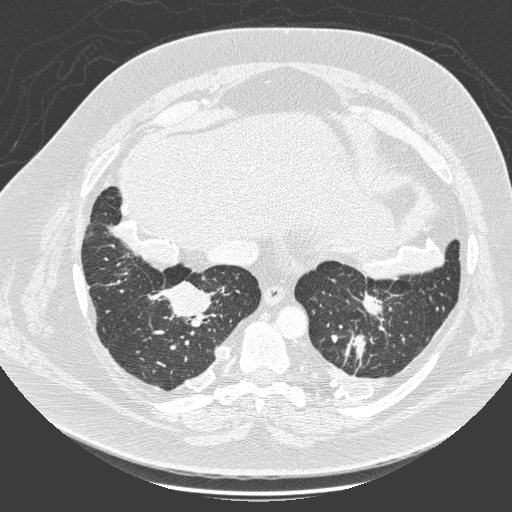
Axial chest CT slice 67 of 280 (counted from the lowest slice); tube voltage 140 kVp, convolution kernel D; slices 1.00 mm thick, image width 410 mm.
Pulmonary nodule, outlined by one of the four readers. Box on this slice left=170, top=281, right=214, bottom=317, that reader's outline on this slice; longest diameter on this slice 35.5 mm. Ratings by that reader, for the whole nodule: texture 5/5 (solid); margin 4/5; sphericity 5/5 (round); calcification non-central calcification; internal structure soft tissue; subtlety 5/5; malignancy likelihood 5/5. Scale key (1–5): texture non-solid→solid, margin indistinct→circumscribed, sphericity linear→round, subtlety extremely subtle→obvious, malignancy likelihood highly unlikely→highly suspicious of cancer. Box edges are in pixels from the top-left corner of the image.